Chest CT, axial plane, 120 kVp, kernel D. Slice 234/321 from the bottom of the scan; thickness 2.00 mm; image width 285 mm.
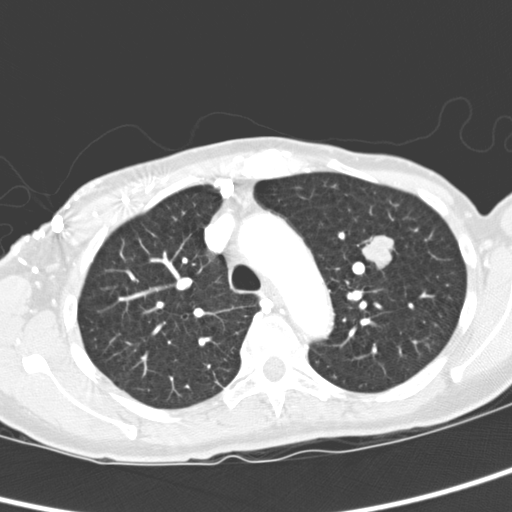
Pulmonary nodule outlined by all four readers; box left=360, top=234, right=395, bottom=271 (the union of the readers' outlines on this slice); longest diameter on this slice 19.7 mm on average over the four outlines (18.2–20.6 mm). The readers' prevailing ratings and who disagreed, for the whole nodule: texture 5/5 (solid), all four readers agreeing; margin 5/5 (circumscribed), all four readers agreeing; sphericity split among the readers: 4/5 (two), 5/5 (round) (two); calcification absent from all four readers; internal structure soft tissue from all four readers; subtlety 5/5, all four readers agreeing; malignancy likelihood 5/5 by two of four readers; the rest gave 2/5 (one), 3/5 (one). Scale key (1–5): texture non-solid→solid, margin indistinct→circumscribed, sphericity linear→round, subtlety extremely subtle→obvious, malignancy likelihood highly unlikely→highly suspicious of cancer. Box edges are in pixels from the top-left corner of the image.